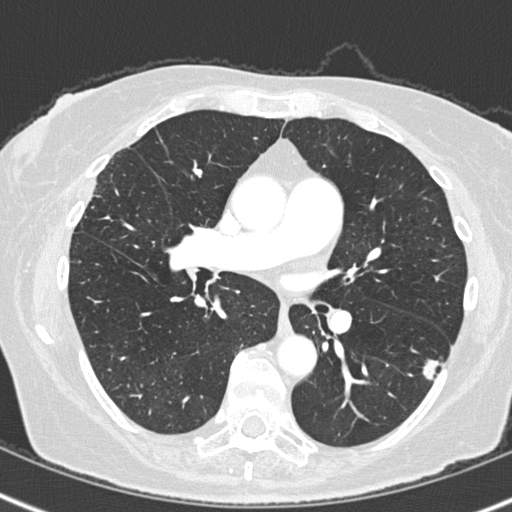
Axial chest CT slice 172 of 308 (counted from the lowest slice); 1.00 mm thick, image width 300 mm. Pulmonary nodule outlined by all four readers; box left=422, top=359, right=442, bottom=381 (the union of the readers' outlines on this slice); longest diameter on this slice 12.2–13.8 mm across the four outlines. Ratings across the readers, for the whole nodule: texture from 4/5 to 5/5 (solid) across the four readers; margin from 3/5 to 4/5 across the four readers; sphericity from 3/5 (ovoid) to 5/5 (round) across the four readers; calcification absent, all four readers agreeing; internal structure soft tissue from all four readers; subtlety rated between 4 and 5 out of 5 by the four readers; malignancy likelihood from 4/5 to 5/5 across the four readers. Scale key (1–5): texture non-solid→solid, margin indistinct→circumscribed, sphericity linear→round, subtlety extremely subtle→obvious, malignancy likelihood highly unlikely→highly suspicious of cancer. Box edges are in pixels from the top-left corner of the image.
Tube voltage 120 kVp; convolution kernel B45f.